One axial slice (99 of 143, counting up from the lowest) of a chest CT acquired at 120 kVp with the LUNG kernel; the image is 400 mm wide and the slice is 2.50 mm thick.
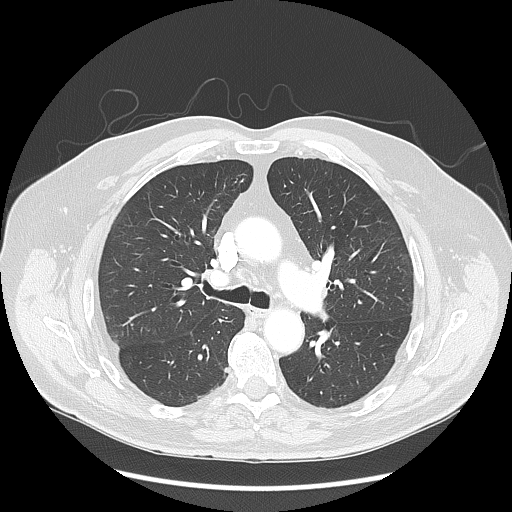
Pulmonary nodule at left=224, top=367, right=230, bottom=374 (box = that reader's outline on this slice), outlined by one of the four readers; longest diameter on this slice 5.9 mm. That reader's ratings, for the whole nodule: texture 5/5 (solid); margin 5/5 (circumscribed); sphericity 5/5 (round); calcification absent; internal structure soft tissue; subtlety 2/5; malignancy likelihood 2/5. Scale key (1–5): texture non-solid→solid, margin indistinct→circumscribed, sphericity linear→round, subtlety extremely subtle→obvious, malignancy likelihood highly unlikely→highly suspicious of cancer. Box edges are in pixels from the top-left corner of the image.